Axial slice 150 of 193 of a chest CT (slice 1 is the lowest), reconstructed with the B30f kernel at 120 kVp; 2.00 mm slice thickness and 280 mm image width.
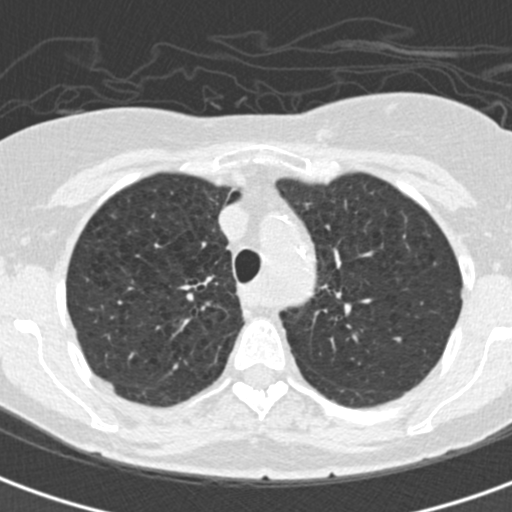
Pulmonary nodule outlined by two of the four readers, one of them on this slice; box left=111, top=215, right=117, bottom=219 (the one reader's outline on this slice); longest diameter on this slice 3.7 mm. Median ratings and the readers' spread, for the whole nodule: texture 1/5 (non-solid), both readers agreeing; margin 2/5, both readers agreeing; sphericity 5/5 (round) from both readers; calcification absent, both readers agreeing; internal structure soft tissue from both readers; median subtlety 1.5/5 (readers ranged 1–2); malignancy likelihood 2/5, both readers agreeing. Scale key (1–5): texture non-solid→solid, margin indistinct→circumscribed, sphericity linear→round, subtlety extremely subtle→obvious, malignancy likelihood highly unlikely→highly suspicious of cancer. Box edges are in pixels from the top-left corner of the image.